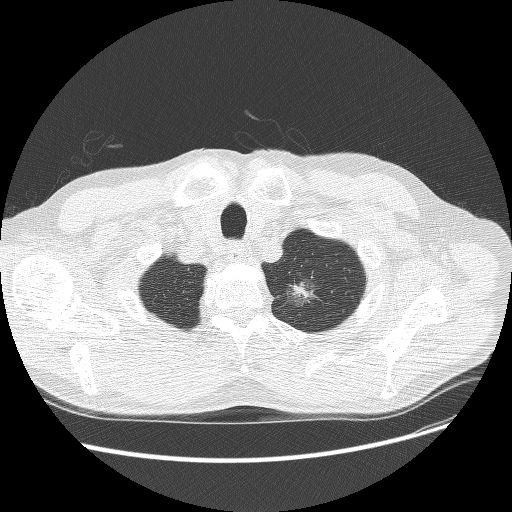
Slice 246/268 of a chest CT, counting up from the lowest; image width 380 mm, slice thickness 1.25 mm. Pulmonary nodule outlined by three of the four readers; box left=284, top=277, right=323, bottom=308 (the union of the readers' outlines on this slice); longest diameter on this slice 24.8–30.5 mm across the three outlines. The readers' ratings, as ranges where they differ, for the whole nodule: texture 3/5 (part-solid) from all three readers; margin 1/5 (indistinct), all three readers agreeing; sphericity from 3/5 (ovoid) to 4/5 across the three readers; calcification absent from all three readers; internal structure soft tissue from all three readers; subtlety 4–5/5 (the readers disagree); malignancy likelihood from 4/5 to 5/5 across the three readers. Scale key (1–5): texture non-solid→solid, margin indistinct→circumscribed, sphericity linear→round, subtlety extremely subtle→obvious, malignancy likelihood highly unlikely→highly suspicious of cancer. Box edges are in pixels from the top-left corner of the image.
Acquired at 120 kVp and reconstructed with the BONE kernel.